One axial slice (84 of 135, counting up from the lowest) of a chest CT acquired at 120 kVp with the LUNG kernel; the image is 400 mm wide and the slice is 2.50 mm thick.
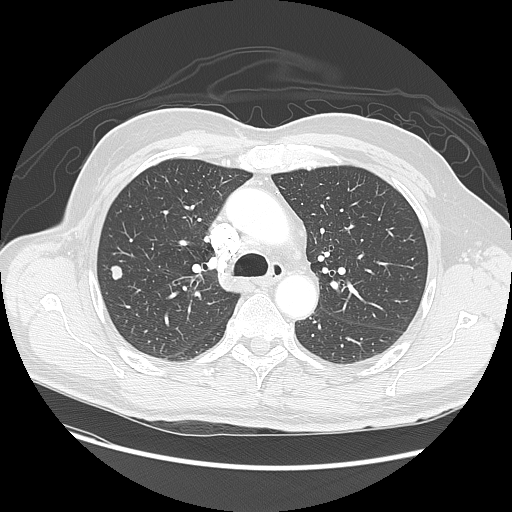
Pulmonary nodule at left=110, top=266, right=123, bottom=281 (box = the union of the readers' outlines on this slice), outlined by all four readers; longest diameter on this slice 11.8 mm on average over the four outlines (11.7–12.1 mm). The readers' prevailing ratings and who disagreed, for the whole nodule: texture 5/5 (solid) from all four readers; margin 5/5 (circumscribed) by three of four readers; the rest gave 4/5 (one); sphericity split among the readers: 3/5 (ovoid) (two), 4/5 (two); calcification absent from all four readers; internal structure soft tissue from all four readers; subtlety 5/5 by three of four readers; the rest gave 4/5 (one); malignancy likelihood 4/5 by three of four readers; the rest gave 2/5 (one). Scale key (1–5): texture non-solid→solid, margin indistinct→circumscribed, sphericity linear→round, subtlety extremely subtle→obvious, malignancy likelihood highly unlikely→highly suspicious of cancer. Box edges are in pixels from the top-left corner of the image.